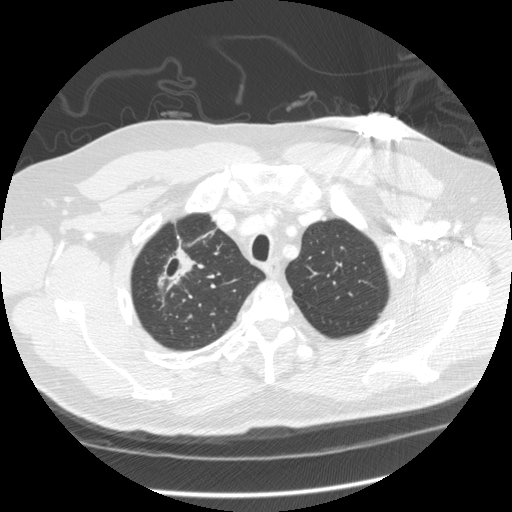
Axial chest CT slice 260 of 305 (counted from the lowest slice); tube voltage 120 kVp, convolution kernel STANDARD; slices 1.25 mm thick, image width 375 mm.
Pulmonary nodule at left=156, top=245, right=199, bottom=295 (box = the union of the readers' outlines on this slice), outlined by three of the four readers; longest diameter on this slice 34.9 mm on average over the three outlines (31.7–38.7 mm). Ratings, by the readers' most common answer with dissent counted, for the whole nodule: texture split among the readers: 3/5 (part-solid) (one), 4/5 (one), 5/5 (solid) (one); margin split among the readers: 1/5 (indistinct) (one), 3/5 (one), 4/5 (one); most readers (two of three) put sphericity at 3/5 (ovoid), others 2/5 (one); calcification absent from all three readers; internal structure soft tissue, all three readers agreeing; subtlety 5/5 from all three readers; malignancy likelihood 5/5, all three readers agreeing. Scale key (1–5): texture non-solid→solid, margin indistinct→circumscribed, sphericity linear→round, subtlety extremely subtle→obvious, malignancy likelihood highly unlikely→highly suspicious of cancer. Box edges are in pixels from the top-left corner of the image.